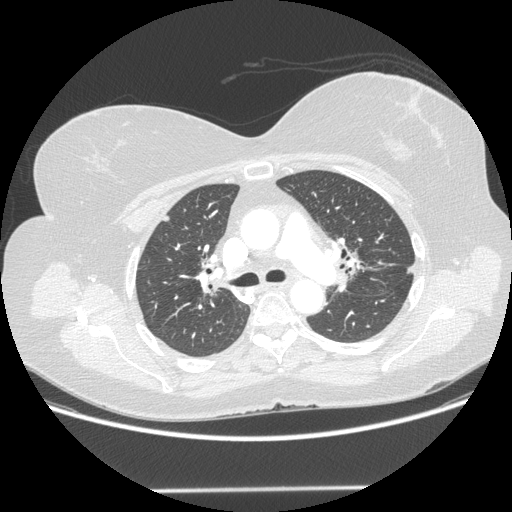
Chest CT, axial plane, 120 kVp, kernel STANDARD. Slice 134/214 from the bottom of the scan; thickness 1.25 mm; image width 400 mm.
Pulmonary nodule outlined by three of the four readers; box left=162, top=215, right=170, bottom=222 (the union of the readers' outlines on this slice); longest diameter on this slice 6.3 mm on average over the three outlines (5.9–6.7 mm). Ratings, by the readers' most common answer with dissent counted, for the whole nodule: texture 5/5 (solid), all three readers agreeing; margin 5/5 (circumscribed), all three readers agreeing; most readers (two of three) put sphericity at 4/5, others 5/5 (round) (one); calcification absent, all three readers agreeing; internal structure soft tissue from all three readers; most readers (two of three) put subtlety at 3/5, others 5/5 (one); malignancy likelihood 3/5 by two of three readers; the rest gave 2/5 (one). Scale key (1–5): texture non-solid→solid, margin indistinct→circumscribed, sphericity linear→round, subtlety extremely subtle→obvious, malignancy likelihood highly unlikely→highly suspicious of cancer. Box edges are in pixels from the top-left corner of the image.